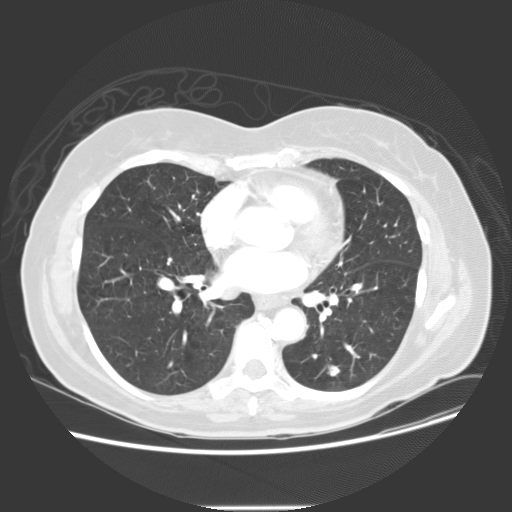
This is axial slice 65 of 133 (slice 1 is the lowest) of a chest CT; the image is 380 mm wide and the slice is 2.50 mm thick. Pulmonary nodule at left=327, top=364, right=340, bottom=376 (box = the union of the readers' outlines on this slice), outlined by all four readers; longest diameter on this slice 9.0 mm on average over the four outlines (7.6–10.3 mm). The readers' prevailing ratings and who disagreed, for the whole nodule: texture 5/5 (solid) from all four readers; margin 5/5 (circumscribed) by three of four readers; the rest gave 4/5 (one); sphericity 3/5 (ovoid) by three of four readers; the rest gave 5/5 (round) (one); calcification split among the readers: absent (two), solid calcification (two); internal structure soft tissue, all four readers agreeing; subtlety 4/5 by two of four readers; the rest gave 3/5 (one), 5/5 (one); malignancy likelihood 1/5 by two of four readers; the rest gave 2/5 (one), 3/5 (one). Scale key (1–5): texture non-solid→solid, margin indistinct→circumscribed, sphericity linear→round, subtlety extremely subtle→obvious, malignancy likelihood highly unlikely→highly suspicious of cancer. Box edges are in pixels from the top-left corner of the image.
Acquired at 120 kVp and reconstructed with the STANDARD kernel.